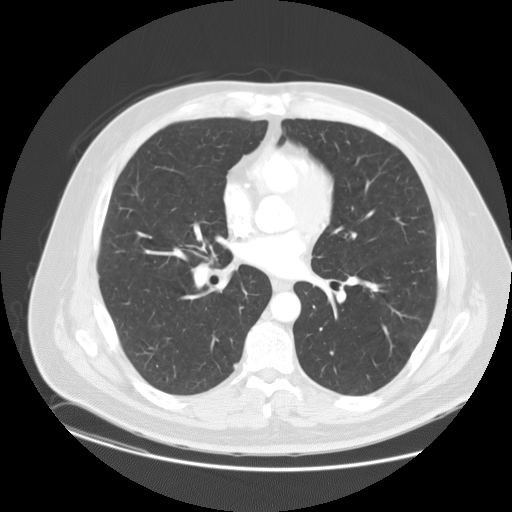
Axial slice 78 of 147 of a chest CT (slice 1 is the lowest), reconstructed with the STANDARD kernel at 120 kVp; 2.50 mm slice thickness and 440 mm image width.
No nodule of 3 mm or larger was outlined by any of the four readers on this slice.